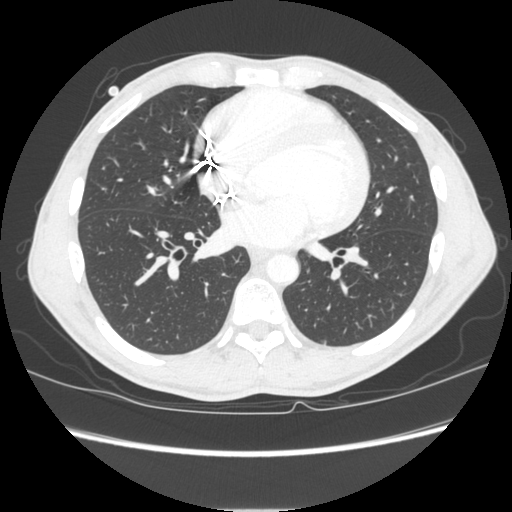
Chest CT, axial plane, 120 kVp, kernel STANDARD. Slice 122/261 from the bottom of the scan; thickness 1.25 mm; image width 350 mm.
Pulmonary nodule, outlined by all four readers, two of them on this slice. Box on this slice left=321, top=340, right=327, bottom=344, the union of the readers' outlines on this slice; longest diameter on this slice 3.7 mm on average over the two outlines (3.1–4.4 mm). The readers' prevailing ratings and who disagreed, for the whole nodule: texture 5/5 (solid), all four readers agreeing; margin 5/5 (circumscribed) from all four readers; sphericity 4/5 by two of four readers; the rest gave 3/5 (ovoid) (one), 5/5 (round) (one); calcification absent from all four readers; internal structure soft tissue from all four readers; subtlety split among the readers: 3/5 (two), 4/5 (two); most readers (three of four) put malignancy likelihood at 3/5, others 2/5 (one). Scale key (1–5): texture non-solid→solid, margin indistinct→circumscribed, sphericity linear→round, subtlety extremely subtle→obvious, malignancy likelihood highly unlikely→highly suspicious of cancer. Box edges are in pixels from the top-left corner of the image.